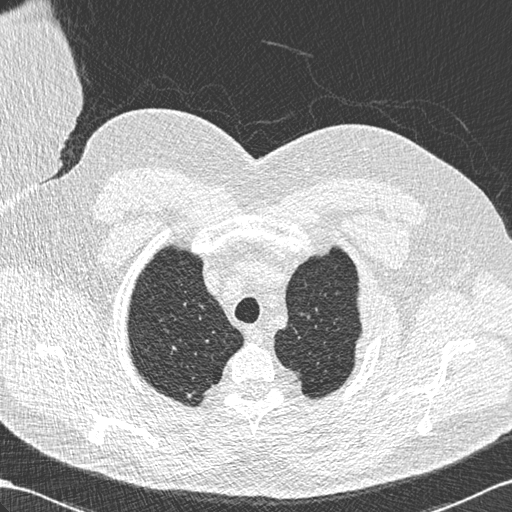
This is axial slice 535 of 636 (slice 1 is the lowest) of a chest CT; the image is 353 mm wide and the slice is 0.60 mm thick. Pulmonary nodule, outlined by one of the four readers. Box on this slice left=187, top=393, right=194, bottom=399, that reader's outline on this slice; longest diameter on this slice 5.6 mm. That reader's ratings, for the whole nodule: texture 4/5; margin 5/5 (circumscribed); sphericity 3/5 (ovoid); calcification absent; internal structure soft tissue; subtlety 5/5; malignancy likelihood 3/5. Scale key (1–5): texture non-solid→solid, margin indistinct→circumscribed, sphericity linear→round, subtlety extremely subtle→obvious, malignancy likelihood highly unlikely→highly suspicious of cancer. Box edges are in pixels from the top-left corner of the image.
Tube voltage 120 kVp; convolution kernel B30f.